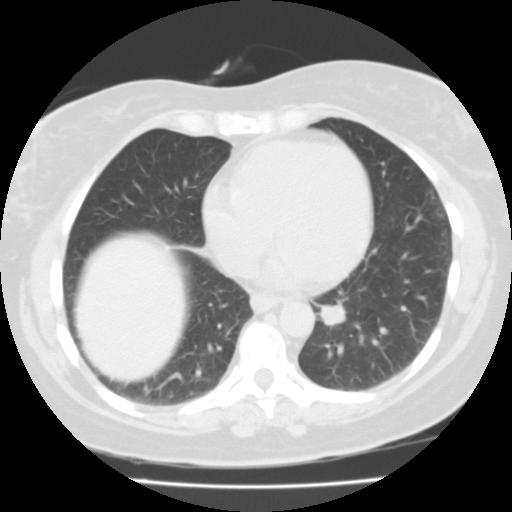
Axial chest CT slice 27 of 87 (counted from the lowest slice); tube voltage 135 kVp, convolution kernel FC01; slices 3.00 mm thick, image width 333 mm.
Pulmonary nodule outlined by all four readers; box left=310, top=299, right=347, bottom=327 (the union of the readers' outlines on this slice); median longest diameter on this slice 20.2 mm (readers' outlines 18.6–26.9 mm). Median ratings and the readers' spread, for the whole nodule: texture 5/5 (solid) at the median of four readers, spread 4/5 to 5/5 (solid); median margin 3.5/5 (readers ranged 2/5 to 4/5); sphericity 4/5 from all four readers; calcification absent, all four readers agreeing; internal structure soft tissue from all four readers; subtlety 4.5/5 at the median of four readers, spread 4–5; median malignancy likelihood 3.5/5 (readers ranged 3–5). Scale key (1–5): texture non-solid→solid, margin indistinct→circumscribed, sphericity linear→round, subtlety extremely subtle→obvious, malignancy likelihood highly unlikely→highly suspicious of cancer. Box edges are in pixels from the top-left corner of the image.